One axial slice (137 of 290, counting up from the lowest) of a chest CT acquired at 120 kVp with the B kernel; the image is 418 mm wide and the slice is 2.00 mm thick.
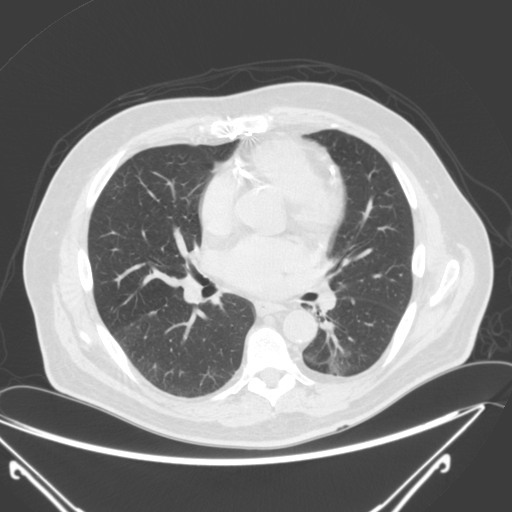
Two pulmonary nodules are outlined on this slice; from the image's left to its right: (1) Pulmonary nodule, outlined by two of the four readers. Box on this slice left=148, top=311, right=156, bottom=317, the union of the readers' outlines on this slice; longest diameter on this slice 6.6–8.2 mm across the two outlines. Ratings across the readers, for the whole nodule: texture 5/5 (solid) from both readers; margin 5/5 (circumscribed) from both readers; sphericity from 3/5 (ovoid) to 4/5 across the two readers; calcification absent from both readers; internal structure soft tissue, both readers agreeing; subtlety rated between 3 and 5 out of 5 by the two readers; malignancy likelihood from 2/5 to 3/5 across the two readers. (2) Pulmonary nodule, outlined by all four readers. Box on this slice left=350, top=298, right=356, bottom=305, the union of the readers' outlines on this slice; longest diameter on this slice 5.3 mm on average over the four outlines (4.4–6.6 mm). Ratings, by the readers' most common answer with dissent counted, for the whole nodule: most readers (three of four) put texture at 5/5 (solid), others 4/5 (one); margin 5/5 (circumscribed) by three of four readers; the rest gave 4/5 (one); sphericity 4/5 by two of four readers; the rest gave 3/5 (ovoid) (one), 5/5 (round) (one); calcification absent, all four readers agreeing; internal structure soft tissue, all four readers agreeing; subtlety split among the readers: 4/5 (two), 5/5 (two); malignancy likelihood split among the readers: 2/5 (two), 3/5 (two). Scale key (1–5): texture non-solid→solid, margin indistinct→circumscribed, sphericity linear→round, subtlety extremely subtle→obvious, malignancy likelihood highly unlikely→highly suspicious of cancer. Box edges are in pixels from the top-left corner of the image.